Axial slice 45 of 101 of a chest CT (slice 1 is the lowest), reconstructed with the FC01 kernel at 135 kVp; 3.00 mm slice thickness and 286 mm image width.
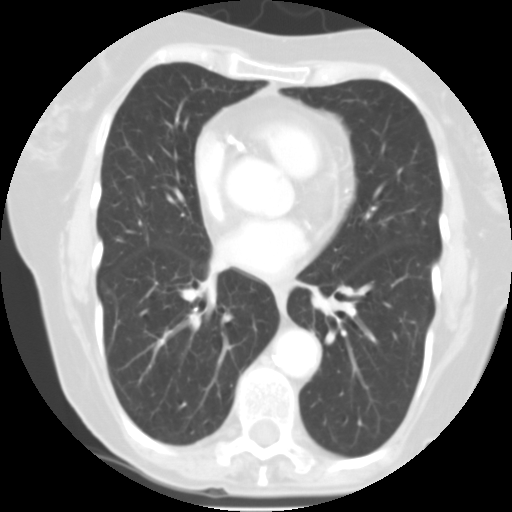
No nodule 3 mm or larger was outlined here by any reader.